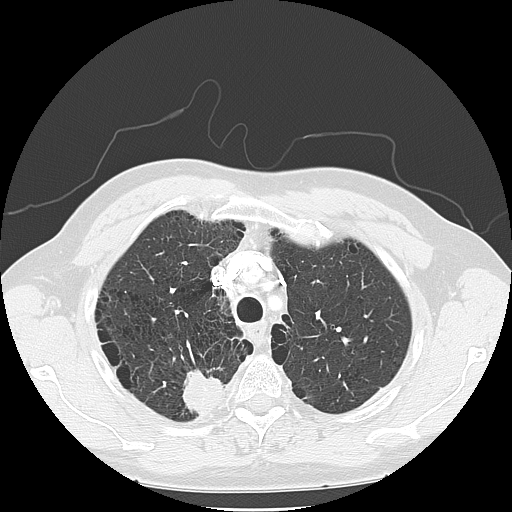
Axial chest CT slice 104 of 133 (counted from the lowest slice); tube voltage 120 kVp, convolution kernel LUNG; slices 2.50 mm thick, image width 360 mm.
Pulmonary nodule, outlined by one of the four readers. Box on this slice left=183, top=372, right=223, bottom=413, that reader's outline on this slice; longest diameter on this slice 29.8 mm. Ratings by that reader, for the whole nodule: texture 5/5 (solid); margin 3/5; sphericity 3/5 (ovoid); calcification absent; internal structure soft tissue; subtlety 5/5; malignancy likelihood 2/5. Scale key (1–5): texture non-solid→solid, margin indistinct→circumscribed, sphericity linear→round, subtlety extremely subtle→obvious, malignancy likelihood highly unlikely→highly suspicious of cancer. Box edges are in pixels from the top-left corner of the image.